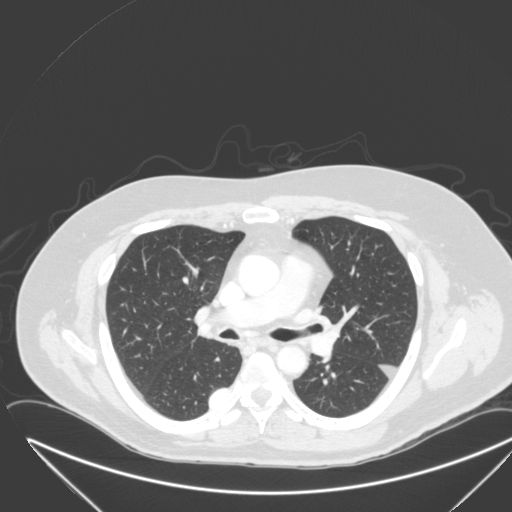
Axial chest CT slice 190 of 315 (counted from the lowest slice); tube voltage 120 kVp, convolution kernel B; slices 2.00 mm thick, image width 425 mm.
Pulmonary nodule at left=209, top=388, right=230, bottom=408 (box = that reader's outline on this slice), outlined by one of the four readers; longest diameter on this slice 23.5 mm. Ratings by that reader, for the whole nodule: texture 5/5 (solid); margin 4/5; sphericity 2/5; calcification absent; internal structure soft tissue; subtlety 5/5; malignancy likelihood 4/5. Scale key (1–5): texture non-solid→solid, margin indistinct→circumscribed, sphericity linear→round, subtlety extremely subtle→obvious, malignancy likelihood highly unlikely→highly suspicious of cancer. Box edges are in pixels from the top-left corner of the image.